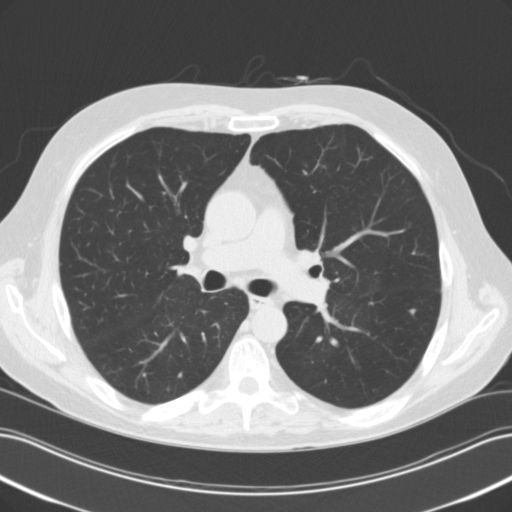
Slice 71/118 of a chest CT, counting up from the lowest; image width 362 mm, slice thickness 3.00 mm. Pulmonary nodule at left=409, top=309, right=416, bottom=315 (box = the union of the readers' outlines on this slice), outlined by two of the four readers; longest diameter on this slice 4.8 mm on average over the two outlines (4.1–5.4 mm). Ratings, by the readers' most common answer with dissent counted, for the whole nodule: texture split among the readers: 3/5 (part-solid) (one), 4/5 (one); margin split among the readers: 3/5 (one), 4/5 (one); sphericity split among the readers: 3/5 (ovoid) (one), 4/5 (one); calcification absent, both readers agreeing; internal structure soft tissue from both readers; subtlety split among the readers: 1/5 (one), 3/5 (one); malignancy likelihood split among the readers: 2/5 (one), 3/5 (one). Scale key (1–5): texture non-solid→solid, margin indistinct→circumscribed, sphericity linear→round, subtlety extremely subtle→obvious, malignancy likelihood highly unlikely→highly suspicious of cancer. Box edges are in pixels from the top-left corner of the image.
Acquired at 120 kVp and reconstructed with the B31f kernel.